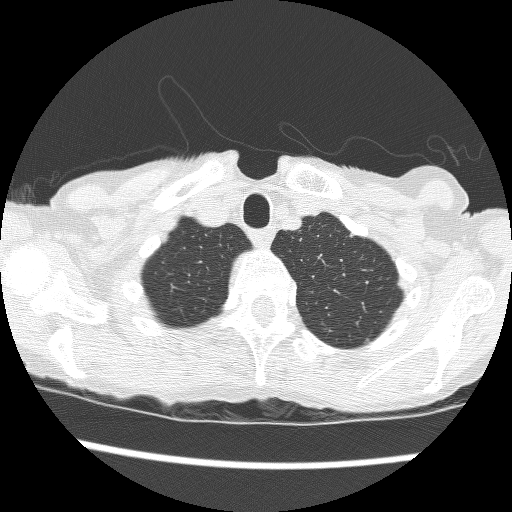
One axial slice (214 of 240, counting up from the lowest) of a chest CT acquired at 120 kVp with the BONE kernel; the image is 290 mm wide and the slice is 1.25 mm thick.
Pulmonary nodule outlined by all four readers, one of them on this slice; box left=349, top=234, right=353, bottom=238 (the one reader's outline on this slice); longest diameter on this slice 3.2 mm. Median ratings and the readers' spread, for the whole nodule: texture 5/5 (solid) from all four readers; margin 5/5 (circumscribed), all four readers agreeing; median sphericity 4/5 (readers ranged 3/5 (ovoid) to 5/5 (round)); calcification: solid calcification (three), absent (one); internal structure soft tissue from all four readers; subtlety 4.5/5 at the median of four readers, spread 3–5; median malignancy likelihood 1/5 (readers ranged 1–4). Scale key (1–5): texture non-solid→solid, margin indistinct→circumscribed, sphericity linear→round, subtlety extremely subtle→obvious, malignancy likelihood highly unlikely→highly suspicious of cancer. Box edges are in pixels from the top-left corner of the image.